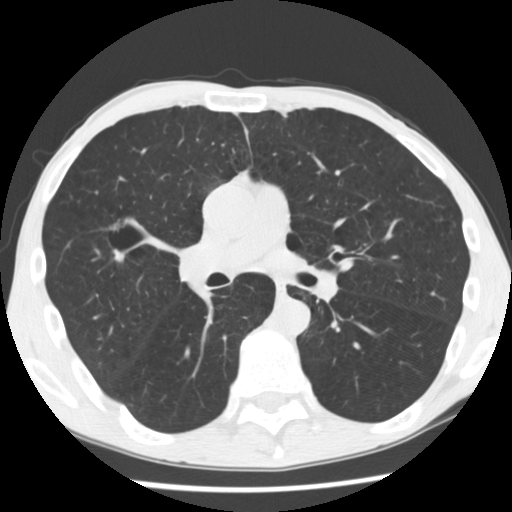
Axial chest CT slice 158 of 292 (counted from the lowest slice); 2.50 mm thick, image width 330 mm. Pulmonary nodule outlined three times (the source holds two more outlines, not used), one of them on this slice; box left=106, top=218, right=128, bottom=262 (the one reader's outline on this slice); longest diameter on this slice 28.9 mm. Ratings, by the readers' most common answer with dissent counted, for the whole nodule: texture 5/5 (solid) from all three readers; margin split among the readers: 2/5 (one), 3/5 (one), 4/5 (one); sphericity split among the readers: 2/5 (one), 3/5 (ovoid) (one), 4/5 (one); calcification absent, all three readers agreeing; internal structure soft tissue from all three readers; subtlety 4/5 by two of three readers; the rest gave 5/5 (one); malignancy likelihood 5/5 by two of three readers; the rest gave 3/5 (one). Scale key (1–5): texture non-solid→solid, margin indistinct→circumscribed, sphericity linear→round, subtlety extremely subtle→obvious, malignancy likelihood highly unlikely→highly suspicious of cancer. Box edges are in pixels from the top-left corner of the image.
Acquired at 120 kVp and reconstructed with the STANDARD kernel.